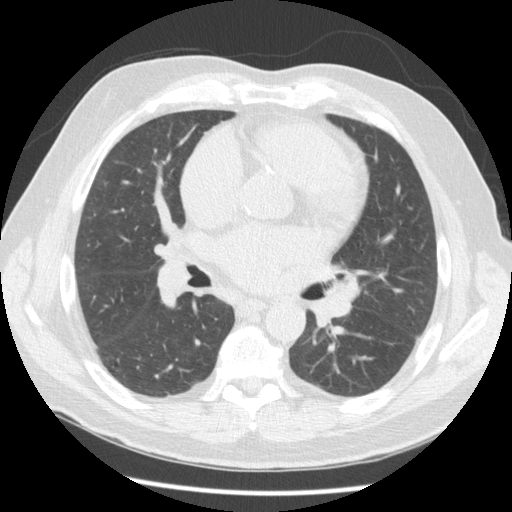
Chest CT, axial plane, 120 kVp, kernel STANDARD. Slice 94/163 from the bottom of the scan; thickness 2.50 mm; image width 360 mm.
No nodule of 3 mm or larger was outlined by any of the four readers on this slice.